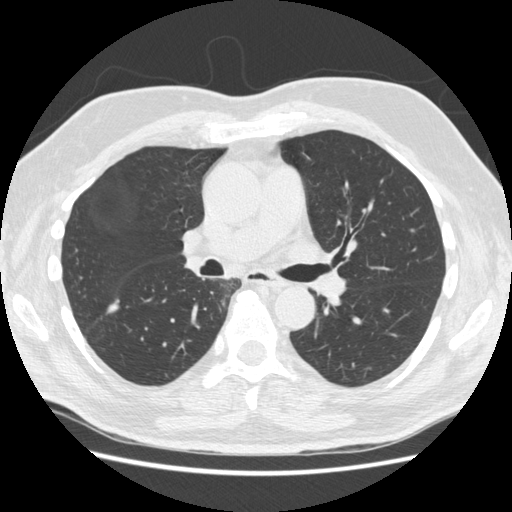
Axial chest CT slice 297 of 557 (counted from the lowest slice); 1.25 mm thick, image width 360 mm. Pulmonary nodule outlined by all four readers; box left=106, top=299, right=120, bottom=315 (the union of the readers' outlines on this slice); median longest diameter on this slice 12.8 mm (readers' outlines 11.1–14.9 mm). Median ratings and the readers' spread, for the whole nodule: texture 5/5 (solid) at the median of four readers, spread 4/5 to 5/5 (solid); median margin 3.5/5 (readers ranged 3/5 to 5/5 (circumscribed)); median sphericity 3/5 (ovoid) (readers ranged 2/5 to 3/5 (ovoid)); calcification absent from all four readers; internal structure soft tissue from all four readers; subtlety 5/5 at the median of four readers, spread 4–5; malignancy likelihood 4/5 at the median of four readers, spread 2–5. Scale key (1–5): texture non-solid→solid, margin indistinct→circumscribed, sphericity linear→round, subtlety extremely subtle→obvious, malignancy likelihood highly unlikely→highly suspicious of cancer. Box edges are in pixels from the top-left corner of the image.
Scan settings: 120 kVp, STANDARD reconstruction kernel.